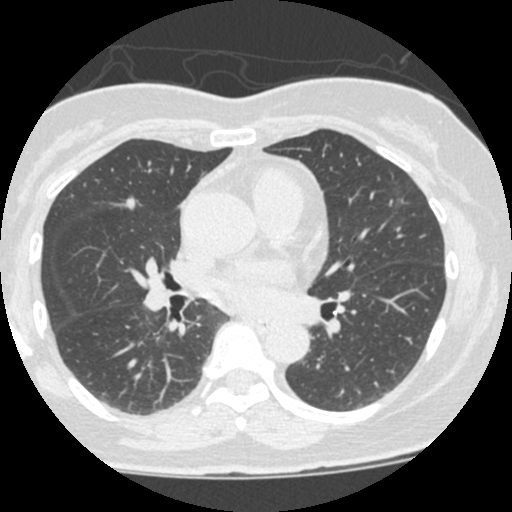
One axial slice (282 of 490, counting up from the lowest) of a chest CT acquired at 120 kVp with the STANDARD kernel; the image is 280 mm wide and the slice is 1.25 mm thick.
Pulmonary nodule, outlined by two of the four readers, one of them on this slice. Box on this slice left=387, top=177, right=403, bottom=213, the one reader's outline on this slice; longest diameter on this slice 20.4 mm. The readers' ratings, as ranges where they differ, for the whole nodule: texture 1/5 (non-solid), both readers agreeing; margin from 1/5 (indistinct) to 2/5 across the two readers; sphericity from 2/5 to 5/5 (round) across the two readers; calcification absent from both readers; internal structure soft tissue from both readers; subtlety rated between 1 and 5 out of 5 by the two readers; malignancy likelihood from 2/5 to 3/5 across the two readers. Scale key (1–5): texture non-solid→solid, margin indistinct→circumscribed, sphericity linear→round, subtlety extremely subtle→obvious, malignancy likelihood highly unlikely→highly suspicious of cancer. Box edges are in pixels from the top-left corner of the image.